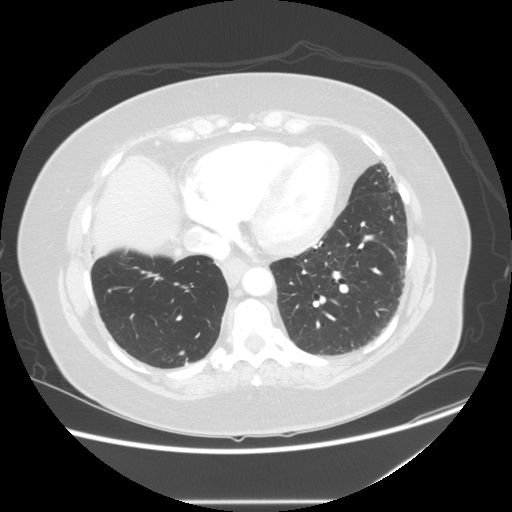
This is axial slice 53 of 139 (slice 1 is the lowest) of a chest CT; the image is 400 mm wide and the slice is 2.50 mm thick. Pulmonary nodule, outlined by one of the four readers. Box on this slice left=179, top=351, right=185, bottom=355, that reader's outline on this slice; longest diameter on this slice 5.2 mm. Ratings by that reader, for the whole nodule: texture 5/5 (solid); margin 4/5; sphericity 3/5 (ovoid); calcification absent; internal structure soft tissue; subtlety 1/5; malignancy likelihood 2/5. Scale key (1–5): texture non-solid→solid, margin indistinct→circumscribed, sphericity linear→round, subtlety extremely subtle→obvious, malignancy likelihood highly unlikely→highly suspicious of cancer. Box edges are in pixels from the top-left corner of the image.
Acquired at 120 kVp and reconstructed with the STANDARD kernel.